Axial chest CT slice 123 of 465 (counted from the lowest slice); tube voltage 120 kVp, convolution kernel STANDARD; slices 1.25 mm thick, image width 300 mm.
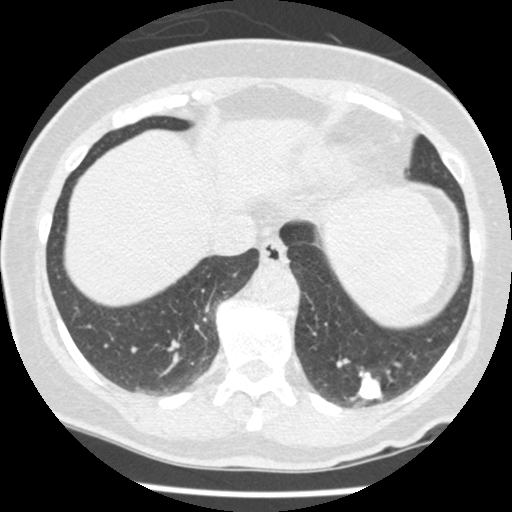
Pulmonary nodule outlined by all four readers; box left=357, top=372, right=382, bottom=400 (the union of the readers' outlines on this slice); longest diameter on this slice 16.6 mm on average over the four outlines (15.3–17.2 mm). Ratings, by the readers' most common answer with dissent counted, for the whole nodule: texture 5/5 (solid), all four readers agreeing; margin 4/5 by two of four readers; the rest gave 3/5 (one), 5/5 (circumscribed) (one); most readers (three of four) put sphericity at 4/5, others 3/5 (ovoid) (one); calcification absent by two of four readers, solid calcification (one), central calcification (one); internal structure soft tissue, all four readers agreeing; subtlety 5/5, all four readers agreeing; malignancy likelihood 1/5 by two of four readers; the rest gave 4/5 (one), 5/5 (one). Scale key (1–5): texture non-solid→solid, margin indistinct→circumscribed, sphericity linear→round, subtlety extremely subtle→obvious, malignancy likelihood highly unlikely→highly suspicious of cancer. Box edges are in pixels from the top-left corner of the image.